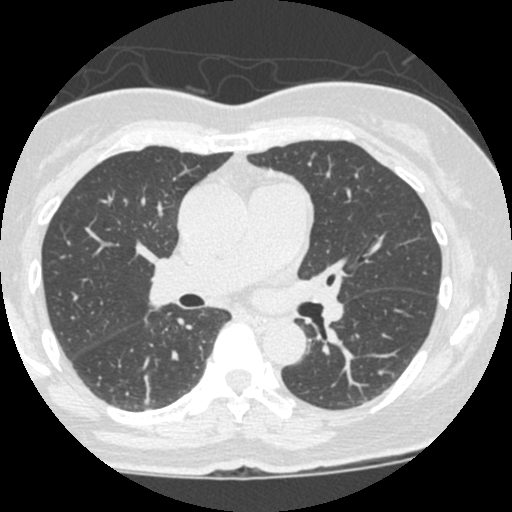
Axial slice 302 of 490 of a chest CT (slice 1 is the lowest), reconstructed with the STANDARD kernel at 120 kVp; 1.25 mm slice thickness and 280 mm image width.
Pulmonary nodule at left=143, top=397, right=150, bottom=405 (box = the union of the readers' outlines on this slice), outlined by all four readers, three of them on this slice; longest diameter on this slice 4.3 mm on average over the three outlines (4.0–4.7 mm). The readers' prevailing ratings and who disagreed, for the whole nodule: texture 5/5 (solid) from all four readers; margin split among the readers: 3/5 (two), 5/5 (circumscribed) (two); sphericity 4/5 by two of four readers; the rest gave 3/5 (ovoid) (one), 5/5 (round) (one); calcification absent from all four readers; internal structure soft tissue, all four readers agreeing; subtlety split among the readers: 3/5 (two), 4/5 (two); malignancy likelihood split among the readers: 2/5 (two), 3/5 (two). Scale key (1–5): texture non-solid→solid, margin indistinct→circumscribed, sphericity linear→round, subtlety extremely subtle→obvious, malignancy likelihood highly unlikely→highly suspicious of cancer. Box edges are in pixels from the top-left corner of the image.